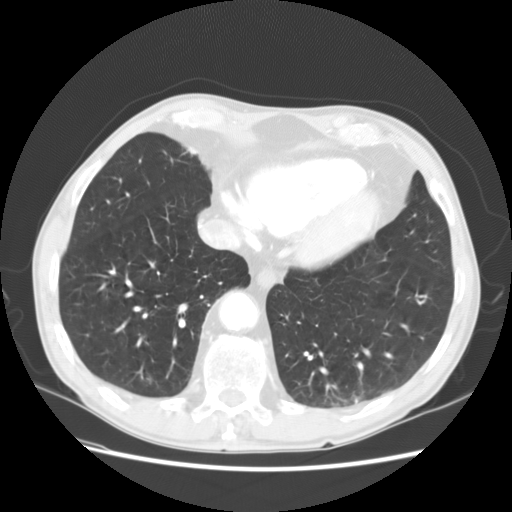
Slice 51/147 of a chest CT, counting up from the lowest; image width 360 mm, slice thickness 2.50 mm. Pulmonary nodule at left=144, top=376, right=153, bottom=383 (box = that reader's outline on this slice), outlined by one of the four readers; longest diameter on this slice 6.7 mm. Ratings by that reader, for the whole nodule: texture 1/5 (non-solid); margin 2/5; sphericity 5/5 (round); calcification absent; internal structure soft tissue; subtlety 1/5; malignancy likelihood 2/5. Scale key (1–5): texture non-solid→solid, margin indistinct→circumscribed, sphericity linear→round, subtlety extremely subtle→obvious, malignancy likelihood highly unlikely→highly suspicious of cancer. Box edges are in pixels from the top-left corner of the image.
Tube voltage 120 kVp; convolution kernel STANDARD.